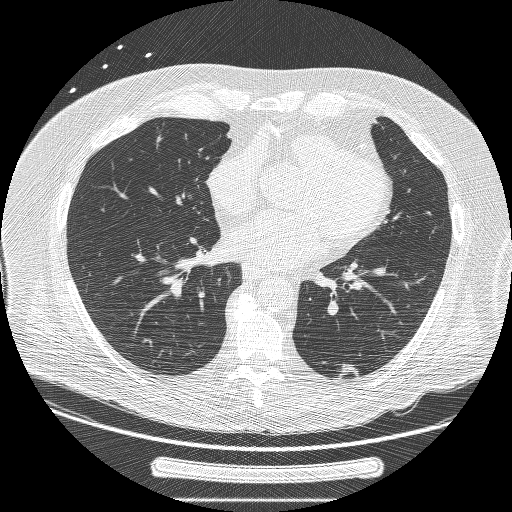
Axial chest CT slice 96 of 239 (counted from the lowest slice); tube voltage 120 kVp, convolution kernel BONE; slices 1.25 mm thick, image width 407 mm.
Pulmonary nodule outlined by two of the four readers; box left=338, top=364, right=358, bottom=379 (the union of the readers' outlines on this slice); median longest diameter on this slice 16.1 mm (readers' outlines 15.9–16.4 mm). Median ratings and the readers' spread, for the whole nodule: texture 5/5 (solid), both readers agreeing; margin 3.5/5 at the median of two readers, spread 3/5 to 4/5; median sphericity 2/5 (readers ranged 1/5 (linear) to 3/5 (ovoid)); calcification absent from both readers; internal structure soft tissue from both readers; subtlety 4/5, both readers agreeing; malignancy likelihood 4/5 from both readers. Scale key (1–5): texture non-solid→solid, margin indistinct→circumscribed, sphericity linear→round, subtlety extremely subtle→obvious, malignancy likelihood highly unlikely→highly suspicious of cancer. Box edges are in pixels from the top-left corner of the image.